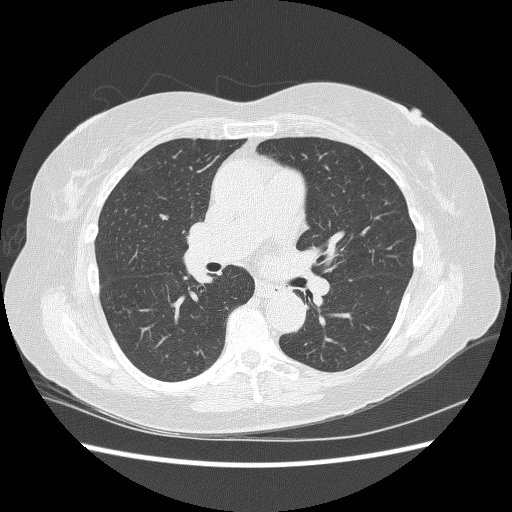
Slice 143/240 of a chest CT, counting up from the lowest; image width 360 mm, slice thickness 1.25 mm. Pulmonary nodule outlined by two of the four readers; box left=158, top=213, right=170, bottom=221 (the union of the readers' outlines on this slice); the two outlines give a longest diameter on this slice between 7.0 and 8.9 mm. The readers' ratings, as ranges where they differ, for the whole nodule: texture from 4/5 to 5/5 (solid) across the two readers; margin from 4/5 to 5/5 (circumscribed) across the two readers; sphericity from 2/5 to 3/5 (ovoid) across the two readers; calcification absent, both readers agreeing; internal structure soft tissue from both readers; subtlety from 3/5 to 4/5 across the two readers; malignancy likelihood 1–2/5 (the readers disagree). Scale key (1–5): texture non-solid→solid, margin indistinct→circumscribed, sphericity linear→round, subtlety extremely subtle→obvious, malignancy likelihood highly unlikely→highly suspicious of cancer. Box edges are in pixels from the top-left corner of the image.
Tube voltage 120 kVp; convolution kernel BONE.